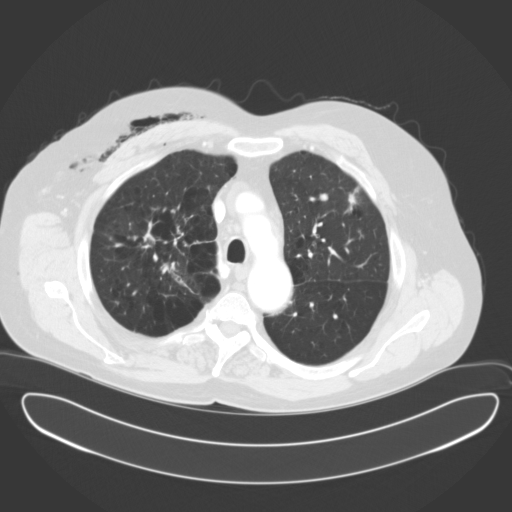
Slice 124/153 of a chest CT, counting up from the lowest; image width 428 mm, slice thickness 3.00 mm. Two pulmonary nodules on this slice, listed from the image's left to its right. (1) Pulmonary nodule outlined by three of the four readers; box left=319, top=192, right=329, bottom=201 (the union of the readers' outlines on this slice); longest diameter on this slice 8.9 mm on average over the three outlines (7.9–10.2 mm). Ratings, by the readers' most common answer with dissent counted, for the whole nodule: texture 5/5 (solid), all three readers agreeing; most readers (two of three) put margin at 5/5 (circumscribed), others 4/5 (one); sphericity 5/5 (round), all three readers agreeing; calcification absent from all three readers; internal structure soft tissue from all three readers; subtlety split among the readers: 3/5 (one), 4/5 (one), 5/5 (one); malignancy likelihood split among the readers: 1/5 (one), 2/5 (one), 3/5 (one). (2) Pulmonary nodule at left=347, top=186, right=360, bottom=212 (box = the union of the readers' outlines on this slice), outlined by three of the four readers; longest diameter on this slice 18.6 mm on average over the three outlines (10.5–23.2 mm). Ratings, by the readers' most common answer with dissent counted, for the whole nodule: texture 5/5 (solid) by two of three readers; the rest gave 4/5 (one); margin split among the readers: 2/5 (one), 3/5 (one), 4/5 (one); sphericity 2/5 by two of three readers; the rest gave 3/5 (ovoid) (one); calcification absent, all three readers agreeing; internal structure soft tissue, all three readers agreeing; subtlety 4/5 by two of three readers; the rest gave 5/5 (one); malignancy likelihood 2/5 by two of three readers; the rest gave 3/5 (one). Scale key (1–5): texture non-solid→solid, margin indistinct→circumscribed, sphericity linear→round, subtlety extremely subtle→obvious, malignancy likelihood highly unlikely→highly suspicious of cancer. Box edges are in pixels from the top-left corner of the image.
Acquired at 120 kVp and reconstructed with the B31f kernel.